One axial slice (34 of 119, counting up from the lowest) of a chest CT acquired at 120 kVp with the STANDARD kernel; the image is 380 mm wide and the slice is 2.50 mm thick.
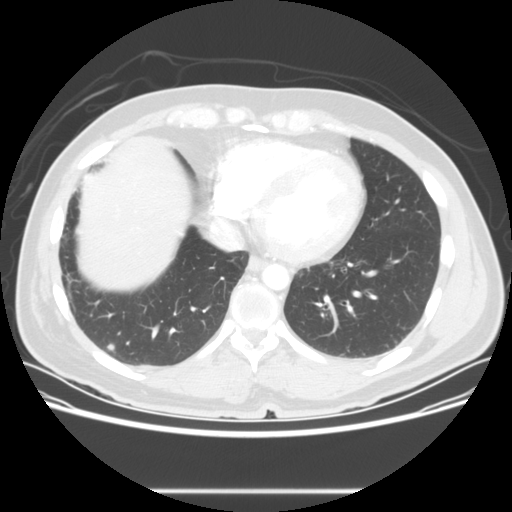
Pulmonary nodule outlined by all four readers; box left=107, top=343, right=115, bottom=352 (the union of the readers' outlines on this slice); the four outlines give a longest diameter on this slice between 5.0 and 7.0 mm. The readers' ratings, as ranges where they differ, for the whole nodule: texture 5/5 (solid) from all four readers; margin from 3/5 to 5/5 (circumscribed) across the four readers; sphericity from 3/5 (ovoid) to 5/5 (round) across the four readers; calcification absent from all four readers; internal structure soft tissue, all four readers agreeing; subtlety 1–4/5 (the readers disagree); malignancy likelihood rated between 2 and 3 out of 5 by the four readers. Scale key (1–5): texture non-solid→solid, margin indistinct→circumscribed, sphericity linear→round, subtlety extremely subtle→obvious, malignancy likelihood highly unlikely→highly suspicious of cancer. Box edges are in pixels from the top-left corner of the image.